Chest CT, axial plane, 120 kVp, kernel BONE. Slice 136/244 from the bottom of the scan; thickness 1.25 mm; image width 345 mm.
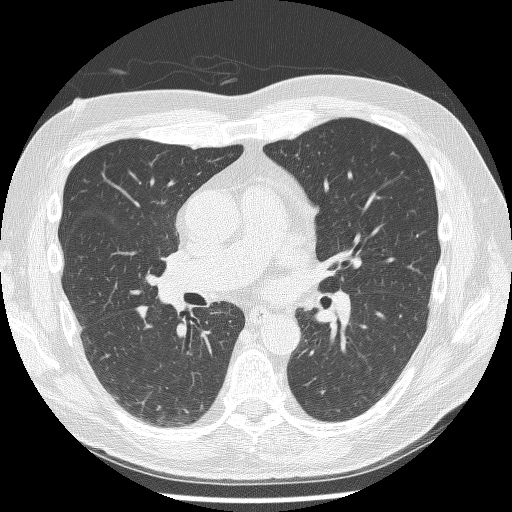
Pulmonary nodule outlined by all four readers; box left=136, top=306, right=148, bottom=322 (the union of the readers' outlines on this slice); longest diameter on this slice 9.6 mm on average over the four outlines (8.1–11.8 mm). Ratings, by the readers' most common answer with dissent counted, for the whole nodule: texture 5/5 (solid) by three of four readers; the rest gave 4/5 (one); margin 5/5 (circumscribed) by three of four readers; the rest gave 4/5 (one); sphericity 2/5 by three of four readers; the rest gave 3/5 (ovoid) (one); calcification absent from all four readers; internal structure soft tissue from all four readers; most readers (three of four) put subtlety at 4/5, others 5/5 (one); malignancy likelihood 2/5 by two of four readers; the rest gave 3/5 (one), 4/5 (one). Scale key (1–5): texture non-solid→solid, margin indistinct→circumscribed, sphericity linear→round, subtlety extremely subtle→obvious, malignancy likelihood highly unlikely→highly suspicious of cancer. Box edges are in pixels from the top-left corner of the image.